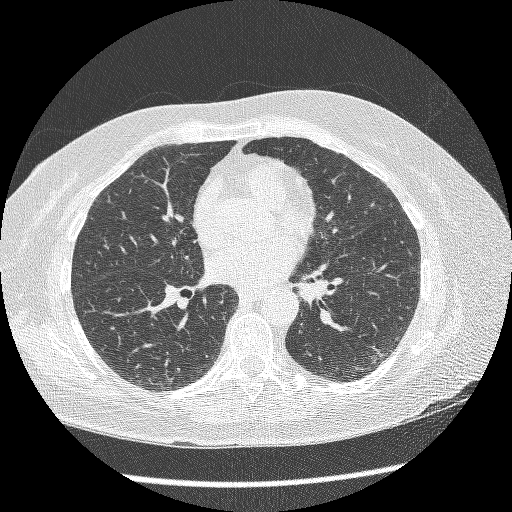
Chest CT, axial plane, 120 kVp, kernel BONE. Slice 135/246 from the bottom of the scan; thickness 1.25 mm; image width 334 mm.
This slice carries no reader outline of a nodule 3 mm or larger.